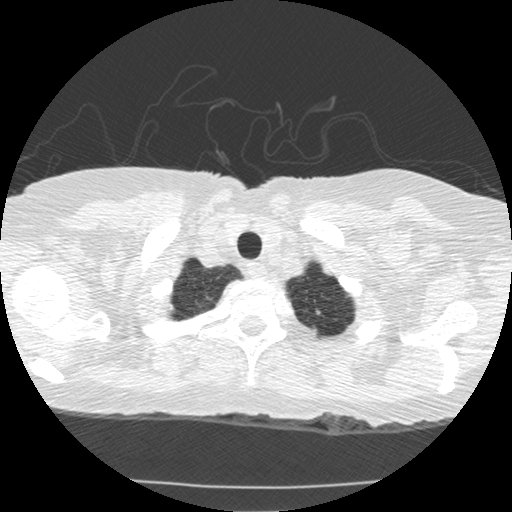
Axial slice 476 of 519 of a chest CT (slice 1 is the lowest), reconstructed with the STANDARD kernel at 120 kVp; 1.25 mm slice thickness and 330 mm image width.
Pulmonary nodule outlined by two of the four readers; box left=315, top=310, right=321, bottom=315 (the union of the readers' outlines on this slice); longest diameter on this slice 3.5 mm on average over the two outlines (2.7–4.3 mm). Ratings, by the readers' most common answer with dissent counted, for the whole nodule: texture 5/5 (solid), both readers agreeing; margin split among the readers: 4/5 (one), 5/5 (circumscribed) (one); sphericity 4/5 from both readers; calcification absent from both readers; internal structure soft tissue, both readers agreeing; subtlety 5/5, both readers agreeing; malignancy likelihood split among the readers: 2/5 (one), 3/5 (one). Scale key (1–5): texture non-solid→solid, margin indistinct→circumscribed, sphericity linear→round, subtlety extremely subtle→obvious, malignancy likelihood highly unlikely→highly suspicious of cancer. Box edges are in pixels from the top-left corner of the image.